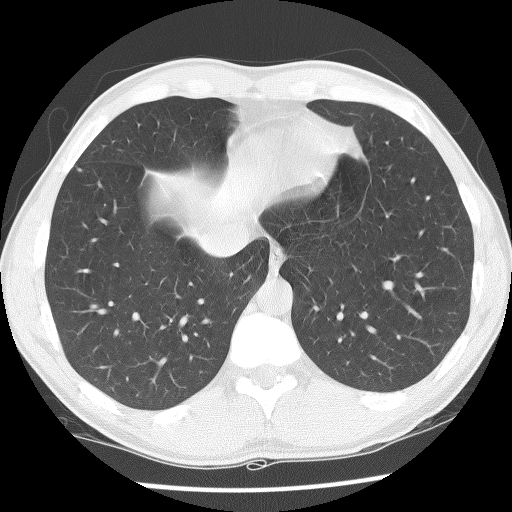
Axial chest CT slice 45 of 139 (counted from the lowest slice); tube voltage 140 kVp, convolution kernel BONE; slices 2.50 mm thick, image width 322 mm.
Pulmonary nodule at left=76, top=168, right=81, bottom=173 (box = that reader's outline on this slice), outlined by one of the four readers; longest diameter on this slice 4.4 mm. Ratings by that reader, for the whole nodule: texture 5/5 (solid); margin 5/5 (circumscribed); sphericity 5/5 (round); calcification absent; internal structure soft tissue; subtlety 3/5; malignancy likelihood 2/5. Scale key (1–5): texture non-solid→solid, margin indistinct→circumscribed, sphericity linear→round, subtlety extremely subtle→obvious, malignancy likelihood highly unlikely→highly suspicious of cancer. Box edges are in pixels from the top-left corner of the image.